Axial chest CT slice 224 of 315 (counted from the lowest slice); tube voltage 120 kVp, convolution kernel B; slices 2.00 mm thick, image width 425 mm.
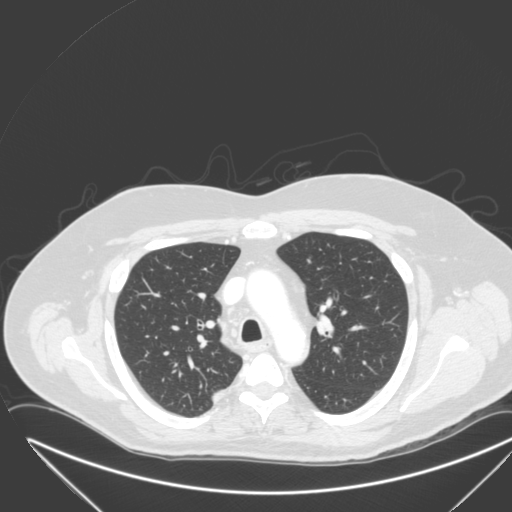
Pulmonary nodule at left=213, top=390, right=224, bottom=403 (box = that reader's outline on this slice), outlined by one of the four readers; longest diameter on this slice 13.6 mm. Ratings by that reader, for the whole nodule: texture 5/5 (solid); margin 4/5; sphericity 2/5; calcification absent; internal structure soft tissue; subtlety 5/5; malignancy likelihood 4/5. Scale key (1–5): texture non-solid→solid, margin indistinct→circumscribed, sphericity linear→round, subtlety extremely subtle→obvious, malignancy likelihood highly unlikely→highly suspicious of cancer. Box edges are in pixels from the top-left corner of the image.